One axial slice (130 of 185, counting up from the lowest) of a chest CT acquired at 120 kVp with the B30f kernel; the image is 340 mm wide and the slice is 2.00 mm thick.
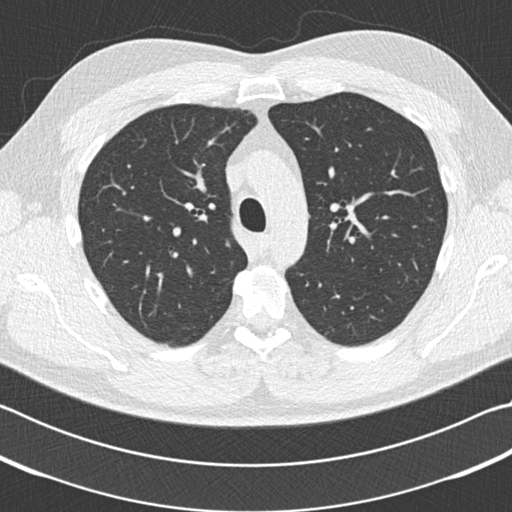
The readers outlined no nodule of 3 mm or more on this slice.